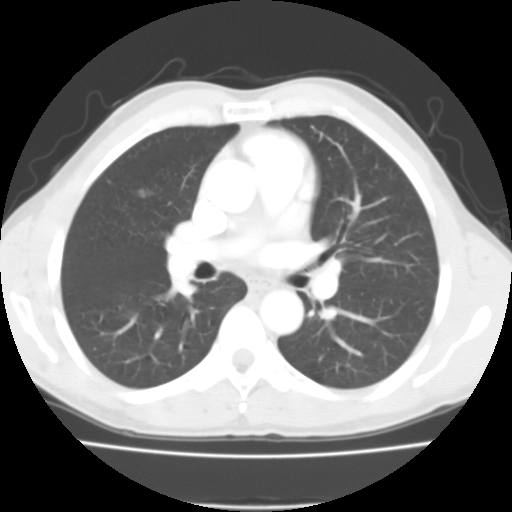
Chest CT, axial plane, 135 kVp, kernel FC01. Slice 61/104 from the bottom of the scan; thickness 3.00 mm; image width 318 mm.
Pulmonary nodule outlined by three of the four readers, two of them on this slice; box left=135, top=189, right=153, bottom=199 (the union of the readers' outlines on this slice); longest diameter on this slice 9.4 mm on average over the two outlines (8.9–9.8 mm). The readers' prevailing ratings and who disagreed, for the whole nodule: most readers (two of three) put texture at 5/5 (solid), others 3/5 (part-solid) (one); most readers (two of three) put margin at 4/5, others 2/5 (one); sphericity split among the readers: 2/5 (one), 3/5 (ovoid) (one), 4/5 (one); calcification absent from all three readers; internal structure soft tissue, all three readers agreeing; subtlety split among the readers: 3/5 (one), 4/5 (one), 5/5 (one); malignancy likelihood split among the readers: 1/5 (one), 3/5 (one), 4/5 (one). Scale key (1–5): texture non-solid→solid, margin indistinct→circumscribed, sphericity linear→round, subtlety extremely subtle→obvious, malignancy likelihood highly unlikely→highly suspicious of cancer. Box edges are in pixels from the top-left corner of the image.